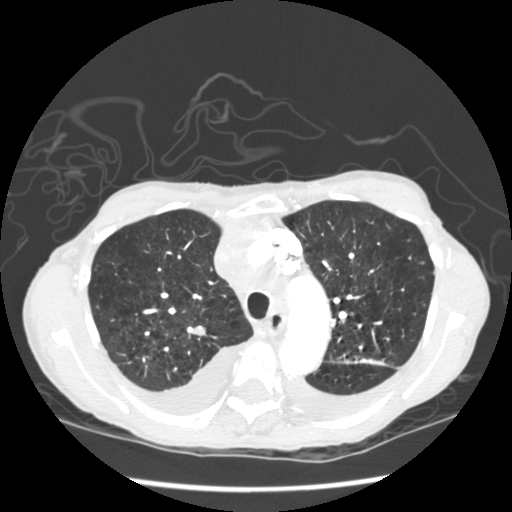
This is axial slice 171 of 233 (slice 1 is the lowest) of a chest CT; the image is 340 mm wide and the slice is 1.25 mm thick. Pulmonary nodule at left=190, top=326, right=207, bottom=336 (box = the union of the readers' outlines on this slice), outlined by all four readers; median longest diameter on this slice 10.8 mm (readers' outlines 8.7–10.8 mm). Ratings, median across the readers with their spread, for the whole nodule: texture 5/5 (solid) from all four readers; margin 5/5 (circumscribed) at the median of four readers, spread 4/5 to 5/5 (circumscribed); sphericity 3.5/5 at the median of four readers, spread 3/5 (ovoid) to 4/5; calcification absent, all four readers agreeing; internal structure soft tissue from all four readers; median subtlety 5/5 (readers ranged 4–5); median malignancy likelihood 3/5 (readers ranged 2–4). Scale key (1–5): texture non-solid→solid, margin indistinct→circumscribed, sphericity linear→round, subtlety extremely subtle→obvious, malignancy likelihood highly unlikely→highly suspicious of cancer. Box edges are in pixels from the top-left corner of the image.
Tube voltage 120 kVp; convolution kernel STANDARD.